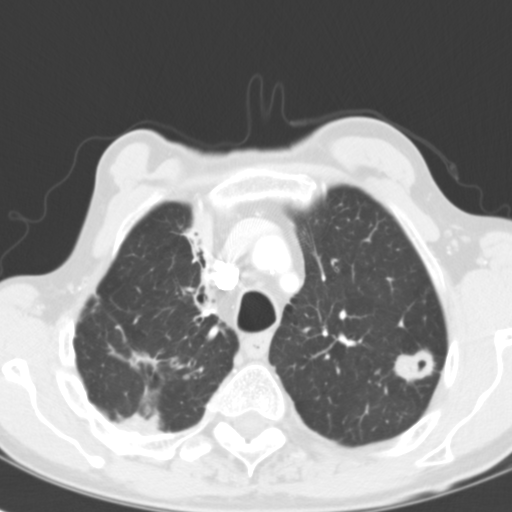
Axial chest CT slice 89 of 116 (counted from the lowest slice); 3.00 mm thick, image width 280 mm. Pulmonary nodule outlined by all four readers; box left=394, top=347, right=436, bottom=383 (the union of the readers' outlines on this slice); longest diameter on this slice 22.5–24.4 mm across the four outlines. The readers' ratings, as ranges where they differ, for the whole nodule: texture from 3/5 (part-solid) to 5/5 (solid) across the four readers; margin from 3/5 to 5/5 (circumscribed) across the four readers; sphericity from 3/5 (ovoid) to 4/5 across the four readers; calcification absent, all four readers agreeing; internal structure: soft tissue (three), air (one); subtlety 5/5, all four readers agreeing; malignancy likelihood from 2/5 to 5/5 across the four readers. Scale key (1–5): texture non-solid→solid, margin indistinct→circumscribed, sphericity linear→round, subtlety extremely subtle→obvious, malignancy likelihood highly unlikely→highly suspicious of cancer. Box edges are in pixels from the top-left corner of the image.
Scan settings: 120 kVp, B31f reconstruction kernel.